Axial chest CT slice 144 of 244 (counted from the lowest slice); tube voltage 120 kVp, convolution kernel BONE; slices 1.25 mm thick, image width 373 mm.
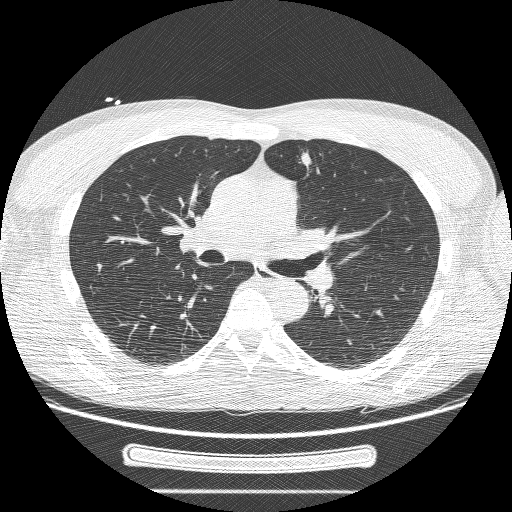
Pulmonary nodule outlined by three of the four readers, two of them on this slice; box left=300, top=149, right=313, bottom=170 (the union of the readers' outlines on this slice); longest diameter on this slice 12.6 mm on average over the two outlines (9.9–15.4 mm). The readers' prevailing ratings and who disagreed, for the whole nodule: texture 5/5 (solid) by two of three readers; the rest gave 3/5 (part-solid) (one); margin split among the readers: 1/5 (indistinct) (one), 2/5 (one), 3/5 (one); sphericity split among the readers: 2/5 (one), 3/5 (ovoid) (one), 4/5 (one); calcification absent from all three readers; internal structure soft tissue, all three readers agreeing; subtlety 5/5 from all three readers; malignancy likelihood 5/5 by two of three readers; the rest gave 3/5 (one). Scale key (1–5): texture non-solid→solid, margin indistinct→circumscribed, sphericity linear→round, subtlety extremely subtle→obvious, malignancy likelihood highly unlikely→highly suspicious of cancer. Box edges are in pixels from the top-left corner of the image.